Axial chest CT slice 114 of 141 (counted from the lowest slice); tube voltage 120 kVp, convolution kernel STANDARD; slices 2.50 mm thick, image width 360 mm.
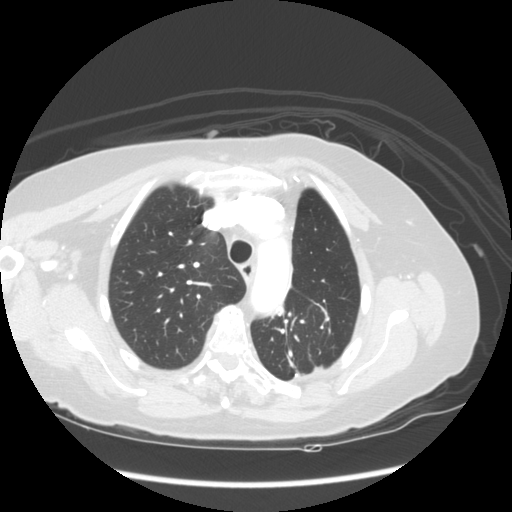
No nodule 3 mm or larger was outlined here by any reader.